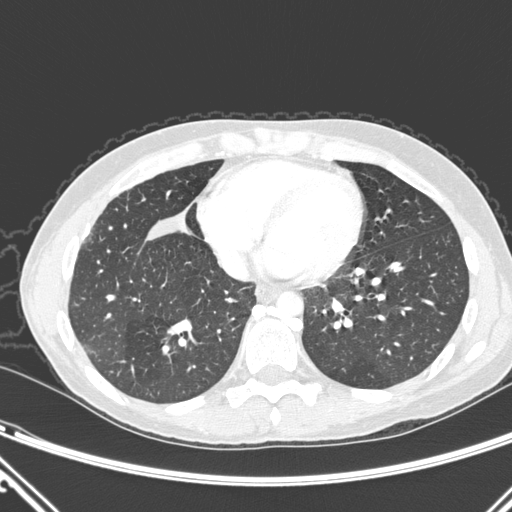
This is axial slice 94 of 290 (slice 1 is the lowest) of a chest CT; the image is 339 mm wide and the slice is 1.00 mm thick. Pulmonary nodule, outlined by all four readers, one of them on this slice. Box on this slice left=168, top=330, right=179, bottom=335, the one reader's outline on this slice; longest diameter on this slice 7.7 mm. Ratings, by the readers' most common answer with dissent counted, for the whole nodule: texture 5/5 (solid), all four readers agreeing; margin split among the readers: 4/5 (two), 5/5 (circumscribed) (two); sphericity 4/5 by two of four readers; the rest gave 2/5 (one), 5/5 (round) (one); calcification absent from all four readers; internal structure soft tissue from all four readers; subtlety 5/5 from all four readers; malignancy likelihood 5/5 by two of four readers; the rest gave 3/5 (one), 4/5 (one). Scale key (1–5): texture non-solid→solid, margin indistinct→circumscribed, sphericity linear→round, subtlety extremely subtle→obvious, malignancy likelihood highly unlikely→highly suspicious of cancer. Box edges are in pixels from the top-left corner of the image.
Acquired at 120 kVp and reconstructed with the D kernel.